Axial slice 82 of 143 of a chest CT (slice 1 is the lowest), reconstructed with the LUNG kernel at 120 kVp; 2.50 mm slice thickness and 400 mm image width.
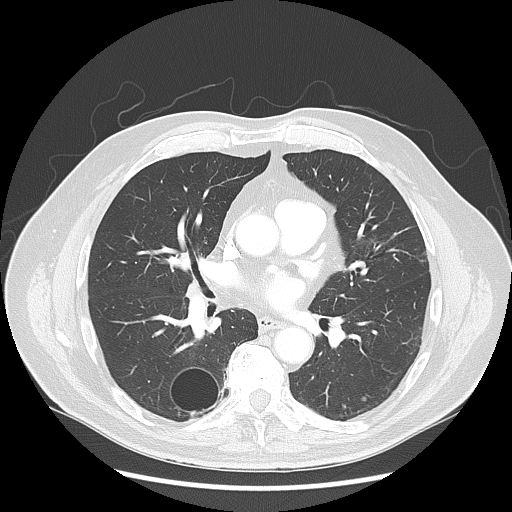
Pulmonary nodule, outlined by all four readers. Box on this slice left=361, top=396, right=367, bottom=401, the union of the readers' outlines on this slice; the four outlines give a longest diameter on this slice between 3.9 and 5.0 mm. The readers' ratings, as ranges where they differ, for the whole nodule: texture 5/5 (solid) from all four readers; margin from 4/5 to 5/5 (circumscribed) across the four readers; sphericity from 4/5 to 5/5 (round) across the four readers; calcification: absent (three), solid calcification (one); internal structure soft tissue, all four readers agreeing; subtlety from 4/5 to 5/5 across the four readers; malignancy likelihood 1–3/5 (the readers disagree). Scale key (1–5): texture non-solid→solid, margin indistinct→circumscribed, sphericity linear→round, subtlety extremely subtle→obvious, malignancy likelihood highly unlikely→highly suspicious of cancer. Box edges are in pixels from the top-left corner of the image.